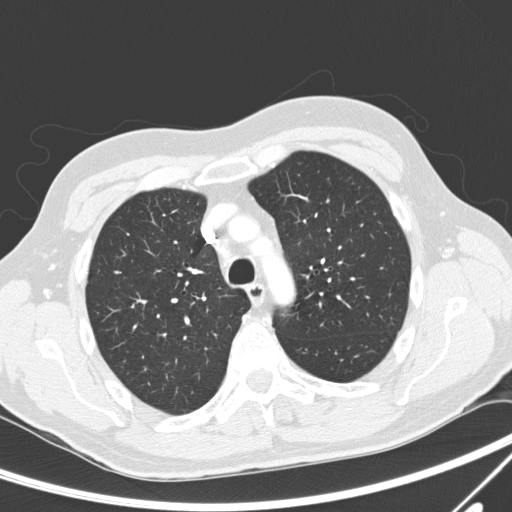
Axial slice 205 of 300 of a chest CT (slice 1 is the lowest), reconstructed with the D kernel at 120 kVp; 2.00 mm slice thickness and 347 mm image width.
No nodule of 3 mm or larger was outlined by any of the four readers on this slice.